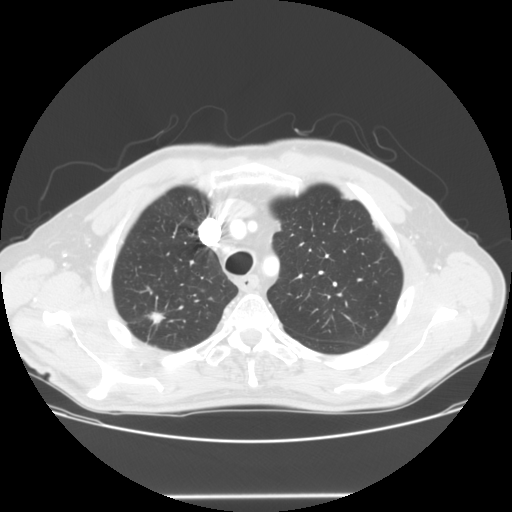
Axial chest CT slice 104 of 128 (counted from the lowest slice); 2.50 mm thick, image width 380 mm. Two pulmonary nodules are outlined on this slice; from the image's left to its right: (1) Pulmonary nodule outlined by all four readers; box left=145, top=310, right=166, bottom=325 (the union of the readers' outlines on this slice); longest diameter on this slice 13.1 mm on average over the four outlines (12.2–13.7 mm). The readers' prevailing ratings and who disagreed, for the whole nodule: texture 5/5 (solid) by three of four readers; the rest gave 4/5 (one); margin split among the readers: 3/5 (two), 4/5 (two); sphericity 3/5 (ovoid) by two of four readers; the rest gave 2/5 (one), 5/5 (round) (one); calcification absent by three of four readers, central calcification (one); internal structure soft tissue, all four readers agreeing; subtlety split among the readers: 4/5 (two), 5/5 (two); malignancy likelihood 4/5 by two of four readers; the rest gave 2/5 (one), 5/5 (one). (2) Pulmonary nodule at left=187, top=196, right=192, bottom=200 (box = the union of the readers' outlines on this slice), outlined by two of the four readers; longest diameter on this slice 1.0–4.2 mm across the two outlines. Ratings across the readers, for the whole nodule: texture 5/5 (solid), both readers agreeing; margin 5/5 (circumscribed), both readers agreeing; sphericity 5/5 (round) from both readers; calcification solid calcification from both readers; internal structure soft tissue from both readers; subtlety 5/5 from both readers; malignancy likelihood 1/5 from both readers. Scale key (1–5): texture non-solid→solid, margin indistinct→circumscribed, sphericity linear→round, subtlety extremely subtle→obvious, malignancy likelihood highly unlikely→highly suspicious of cancer. Box edges are in pixels from the top-left corner of the image.
Scan settings: 120 kVp, STANDARD reconstruction kernel.